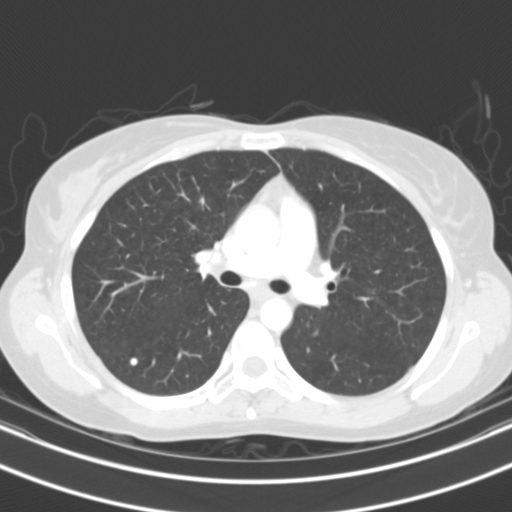
Chest CT, axial plane, 130 kVp, kernel B31s. Slice 71/108 from the bottom of the scan; thickness 3.00 mm; image width 322 mm.
Pulmonary nodule, outlined by three of the four readers. Box on this slice left=129, top=357, right=138, bottom=366, the union of the readers' outlines on this slice; longest diameter on this slice 5.9–6.3 mm across the three outlines. The readers' ratings, as ranges where they differ, for the whole nodule: texture 5/5 (solid) from all three readers; margin 5/5 (circumscribed), all three readers agreeing; sphericity 5/5 (round) from all three readers; calcification solid calcification, all three readers agreeing; internal structure soft tissue, all three readers agreeing; subtlety rated between 2 and 5 out of 5 by the three readers; malignancy likelihood 1/5 from all three readers. Scale key (1–5): texture non-solid→solid, margin indistinct→circumscribed, sphericity linear→round, subtlety extremely subtle→obvious, malignancy likelihood highly unlikely→highly suspicious of cancer. Box edges are in pixels from the top-left corner of the image.